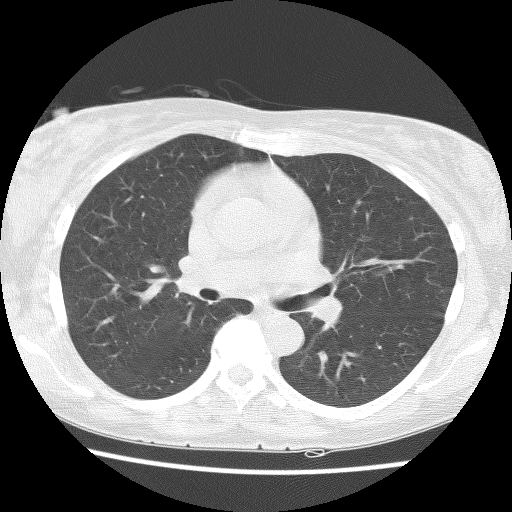
Chest CT, axial plane, 140 kVp, kernel BONE. Slice 80/124 from the bottom of the scan; thickness 2.50 mm; image width 307 mm.
No nodule of 3 mm or larger was outlined by any of the four readers on this slice.